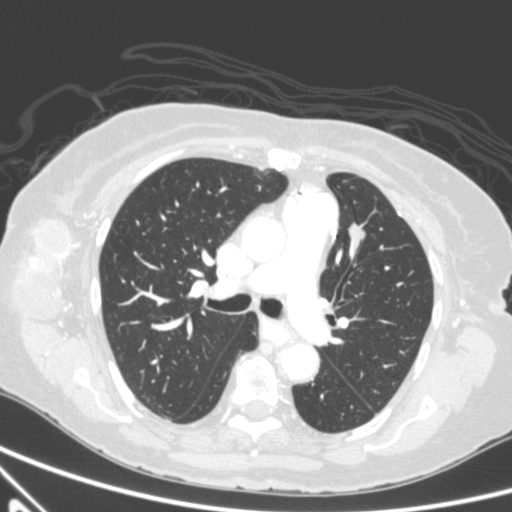
Axial chest CT slice 357 of 590 (counted from the lowest slice); tube voltage 120 kVp, convolution kernel B; slices 0.90 mm thick, image width 321 mm.
Pulmonary nodule at left=347, top=222, right=366, bottom=252 (box = the union of the readers' outlines on this slice), outlined by all four readers; longest diameter on this slice 14.4–18.2 mm across the four outlines. Ratings across the readers, for the whole nodule: texture 5/5 (solid) from all four readers; margin from 3/5 to 5/5 (circumscribed) across the four readers; sphericity from 3/5 (ovoid) to 4/5 across the four readers; calcification absent from all four readers; internal structure soft tissue from all four readers; subtlety from 4/5 to 5/5 across the four readers; malignancy likelihood rated between 3 and 5 out of 5 by the four readers. Scale key (1–5): texture non-solid→solid, margin indistinct→circumscribed, sphericity linear→round, subtlety extremely subtle→obvious, malignancy likelihood highly unlikely→highly suspicious of cancer. Box edges are in pixels from the top-left corner of the image.